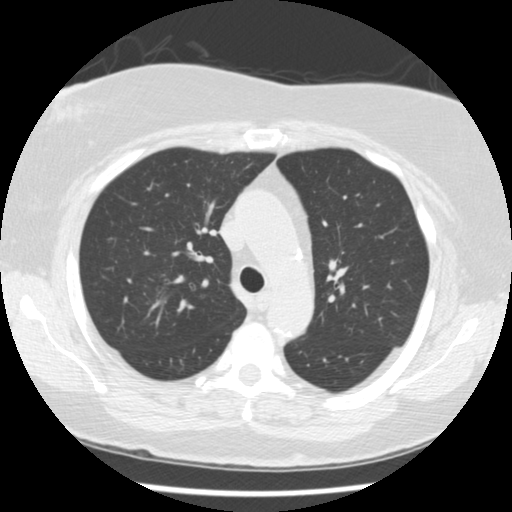
One axial slice (101 of 144, counting up from the lowest) of a chest CT acquired at 120 kVp with the STANDARD kernel; the image is 320 mm wide and the slice is 2.50 mm thick.
No nodule 3 mm or larger was outlined here by any reader.